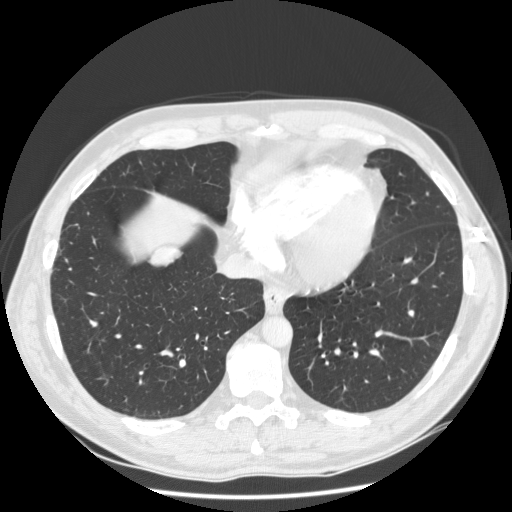
Axial chest CT slice 68 of 238 (counted from the lowest slice); tube voltage 120 kVp, convolution kernel STANDARD; slices 1.25 mm thick, image width 380 mm.
Pulmonary nodule outlined by three of the four readers; box left=147, top=244, right=184, bottom=268 (the union of the readers' outlines on this slice); longest diameter on this slice 26.8 mm on average over the three outlines (24.9–28.3 mm). The readers' prevailing ratings and who disagreed, for the whole nodule: texture 5/5 (solid), all three readers agreeing; margin split among the readers: 2/5 (one), 3/5 (one), 4/5 (one); sphericity 3/5 (ovoid), all three readers agreeing; calcification absent, all three readers agreeing; internal structure soft tissue from all three readers; subtlety split among the readers: 3/5 (one), 4/5 (one), 5/5 (one); malignancy likelihood split among the readers: 2/5 (one), 3/5 (one), 4/5 (one). Scale key (1–5): texture non-solid→solid, margin indistinct→circumscribed, sphericity linear→round, subtlety extremely subtle→obvious, malignancy likelihood highly unlikely→highly suspicious of cancer. Box edges are in pixels from the top-left corner of the image.